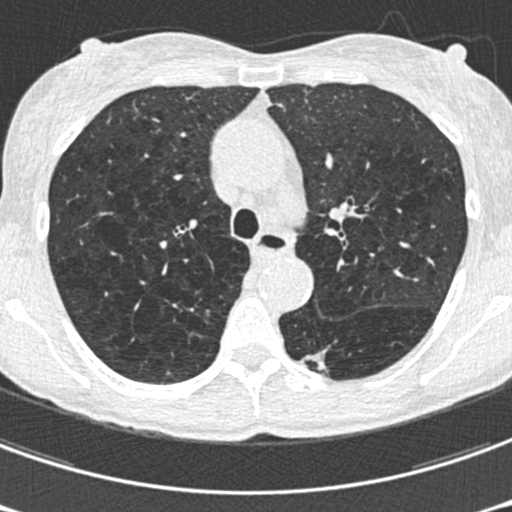
Axial slice 429 of 633 of a chest CT (slice 1 is the lowest), reconstructed with the B30f kernel at 120 kVp; 0.60 mm slice thickness and 277 mm image width.
Pulmonary nodule outlined by one of the four readers; box left=300, top=351, right=329, bottom=374 (that reader's outline on this slice); longest diameter on this slice 17.2 mm. That reader's ratings, for the whole nodule: texture 5/5 (solid); margin 1/5 (indistinct); sphericity 2/5; calcification absent; internal structure soft tissue; subtlety 4/5; malignancy likelihood 3/5. Scale key (1–5): texture non-solid→solid, margin indistinct→circumscribed, sphericity linear→round, subtlety extremely subtle→obvious, malignancy likelihood highly unlikely→highly suspicious of cancer. Box edges are in pixels from the top-left corner of the image.